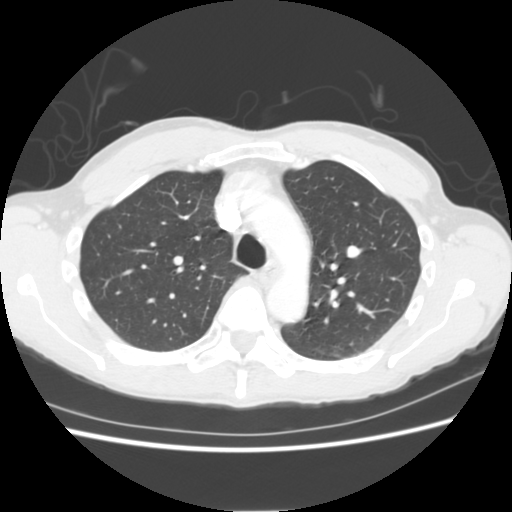
Axial chest CT slice 170 of 255 (counted from the lowest slice); 2.50 mm thick, image width 340 mm. This slice carries no reader outline of a nodule 3 mm or larger.
Acquired at 120 kVp and reconstructed with the STANDARD kernel.